Axial slice 193 of 333 of a chest CT (slice 1 is the lowest), reconstructed with the B70f kernel at 120 kVp; 2.00 mm slice thickness and 397 mm image width.
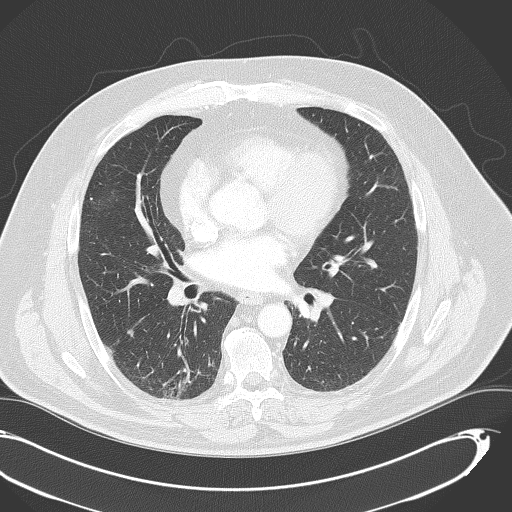
Pulmonary nodule, outlined by three of the four readers. Box on this slice left=126, top=329, right=134, bottom=338, the union of the readers' outlines on this slice; longest diameter on this slice 5.6–7.3 mm across the three outlines. The readers' ratings, as ranges where they differ, for the whole nodule: texture from 4/5 to 5/5 (solid) across the three readers; margin from 3/5 to 5/5 (circumscribed) across the three readers; sphericity 3/5 (ovoid), all three readers agreeing; calcification absent, all three readers agreeing; internal structure soft tissue from all three readers; subtlety 2–5/5 (the readers disagree); malignancy likelihood 2/5 from all three readers. Scale key (1–5): texture non-solid→solid, margin indistinct→circumscribed, sphericity linear→round, subtlety extremely subtle→obvious, malignancy likelihood highly unlikely→highly suspicious of cancer. Box edges are in pixels from the top-left corner of the image.